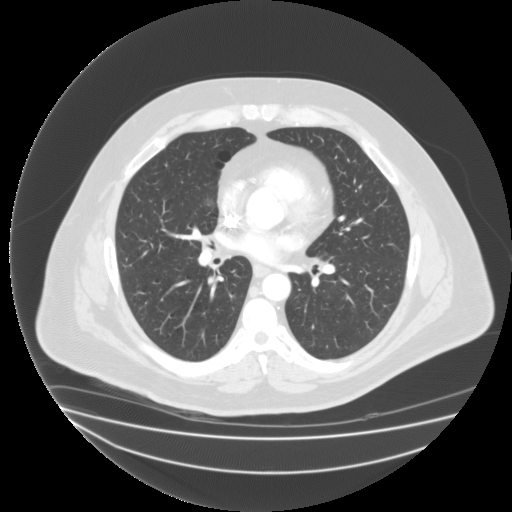
Axial chest CT slice 96 of 183 (counted from the lowest slice); tube voltage 135 kVp, convolution kernel FC03; slices 2.00 mm thick, image width 484 mm.
Pulmonary nodule outlined by three of the four readers; box left=202, top=197, right=216, bottom=207 (the union of the readers' outlines on this slice); longest diameter on this slice 11.9–13.8 mm across the three outlines. Ratings across the readers, for the whole nodule: texture 1/5 (non-solid), all three readers agreeing; margin from 2/5 to 3/5 across the three readers; sphericity from 3/5 (ovoid) to 4/5 across the three readers; calcification absent from all three readers; internal structure: soft tissue (two), fluid (one); subtlety from 2/5 to 5/5 across the three readers; malignancy likelihood from 3/5 to 4/5 across the three readers. Scale key (1–5): texture non-solid→solid, margin indistinct→circumscribed, sphericity linear→round, subtlety extremely subtle→obvious, malignancy likelihood highly unlikely→highly suspicious of cancer. Box edges are in pixels from the top-left corner of the image.